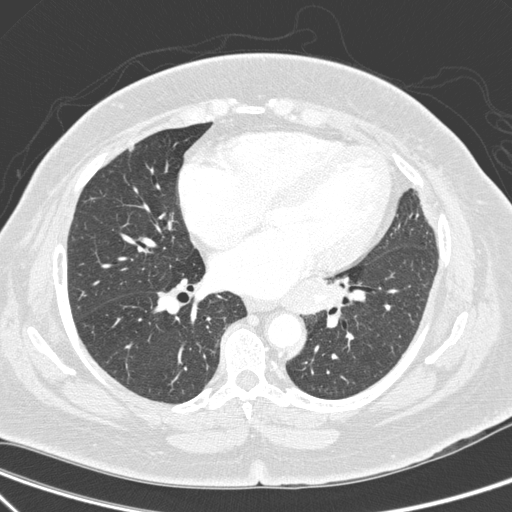
Axial slice 130 of 272 of a chest CT (slice 1 is the lowest), reconstructed with the D kernel at 140 kVp; 1.00 mm slice thickness and 346 mm image width.
The readers outlined no nodule of 3 mm or more on this slice.